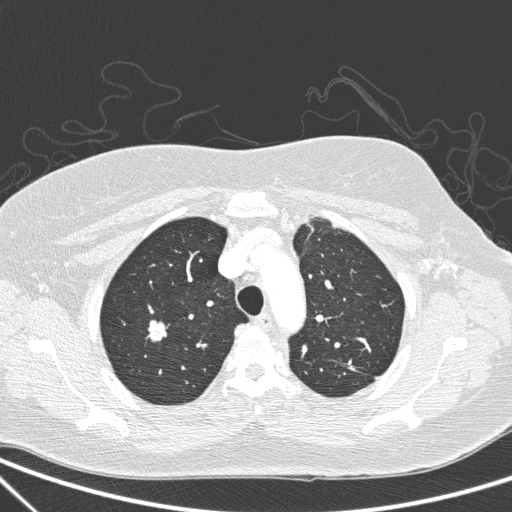
One axial slice (218 of 266, counting up from the lowest) of a chest CT acquired at 120 kVp with the D kernel; the image is 342 mm wide and the slice is 1.00 mm thick.
Pulmonary nodule, outlined by all four readers. Box on this slice left=148, top=319, right=167, bottom=343, the union of the readers' outlines on this slice; longest diameter on this slice 15.9 mm on average over the four outlines (15.1–16.7 mm). Ratings, by the readers' most common answer with dissent counted, for the whole nodule: texture 5/5 (solid) from all four readers; margin 3/5 by two of four readers; the rest gave 2/5 (one), 5/5 (circumscribed) (one); sphericity 4/5 by two of four readers; the rest gave 3/5 (ovoid) (one), 5/5 (round) (one); calcification absent, all four readers agreeing; internal structure soft tissue, all four readers agreeing; subtlety 5/5, all four readers agreeing; most readers (three of four) put malignancy likelihood at 5/5, others 2/5 (one). Scale key (1–5): texture non-solid→solid, margin indistinct→circumscribed, sphericity linear→round, subtlety extremely subtle→obvious, malignancy likelihood highly unlikely→highly suspicious of cancer. Box edges are in pixels from the top-left corner of the image.